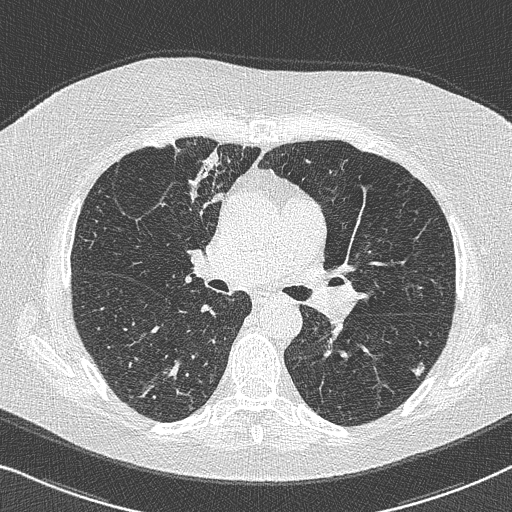
Chest CT, axial plane, 120 kVp, kernel B50f. Slice 452/733 from the bottom of the scan; thickness 0.60 mm; image width 326 mm.
Pulmonary nodule at left=409, top=362, right=426, bottom=378 (box = the union of the readers' outlines on this slice), outlined by all four readers; longest diameter on this slice 10.5 mm on average over the four outlines (10.0–11.3 mm). Ratings, by the readers' most common answer with dissent counted, for the whole nodule: texture 5/5 (solid), all four readers agreeing; margin 3/5 by two of four readers; the rest gave 4/5 (one), 5/5 (circumscribed) (one); sphericity 3/5 (ovoid) by three of four readers; the rest gave 5/5 (round) (one); calcification absent from all four readers; internal structure soft tissue from all four readers; subtlety split among the readers: 4/5 (two), 5/5 (two); malignancy likelihood split among the readers: 3/5 (two), 4/5 (two). Scale key (1–5): texture non-solid→solid, margin indistinct→circumscribed, sphericity linear→round, subtlety extremely subtle→obvious, malignancy likelihood highly unlikely→highly suspicious of cancer. Box edges are in pixels from the top-left corner of the image.